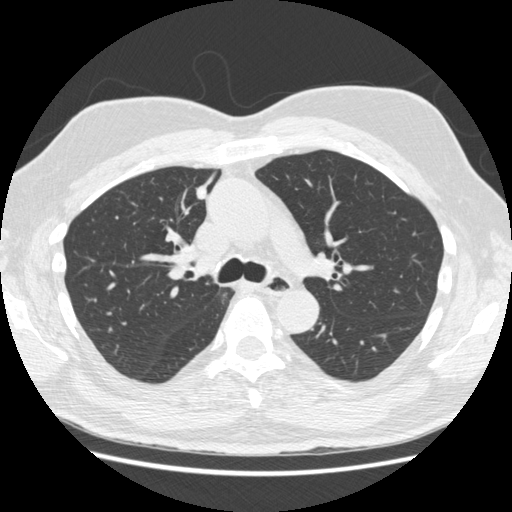
One axial slice (339 of 557, counting up from the lowest) of a chest CT acquired at 120 kVp with the STANDARD kernel; the image is 360 mm wide and the slice is 1.25 mm thick.
Pulmonary nodule, outlined by all four readers. Box on this slice left=195, top=184, right=207, bottom=201, the union of the readers' outlines on this slice; longest diameter on this slice 11.0 mm on average over the four outlines (10.5–12.0 mm). Ratings, by the readers' most common answer with dissent counted, for the whole nodule: texture 5/5 (solid) from all four readers; most readers (three of four) put margin at 4/5, others 5/5 (circumscribed) (one); sphericity 3/5 (ovoid), all four readers agreeing; calcification absent, all four readers agreeing; internal structure soft tissue, all four readers agreeing; subtlety 5/5 by two of four readers; the rest gave 3/5 (one), 4/5 (one); malignancy likelihood split among the readers: 1/5 (one), 2/5 (one), 3/5 (one), 4/5 (one). Scale key (1–5): texture non-solid→solid, margin indistinct→circumscribed, sphericity linear→round, subtlety extremely subtle→obvious, malignancy likelihood highly unlikely→highly suspicious of cancer. Box edges are in pixels from the top-left corner of the image.